Chest CT, axial plane, 120 kVp, kernel STANDARD. Slice 342/417 from the bottom of the scan; thickness 1.25 mm; image width 360 mm.
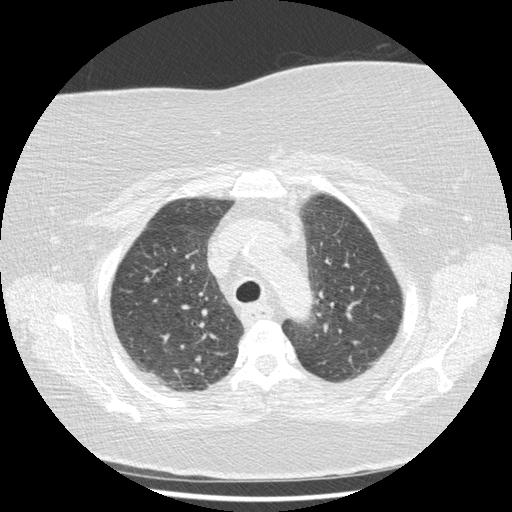
Pulmonary nodule, outlined by three of the four readers. Box on this slice left=143, top=275, right=151, bottom=283, the union of the readers' outlines on this slice; the three outlines give a longest diameter on this slice between 5.4 and 5.8 mm. The readers' ratings, as ranges where they differ, for the whole nodule: texture from 4/5 to 5/5 (solid) across the three readers; margin from 2/5 to 4/5 across the three readers; sphericity from 2/5 to 4/5 across the three readers; calcification absent, all three readers agreeing; internal structure soft tissue from all three readers; subtlety 3–5/5 (the readers disagree); malignancy likelihood rated between 2 and 3 out of 5 by the three readers. Scale key (1–5): texture non-solid→solid, margin indistinct→circumscribed, sphericity linear→round, subtlety extremely subtle→obvious, malignancy likelihood highly unlikely→highly suspicious of cancer. Box edges are in pixels from the top-left corner of the image.